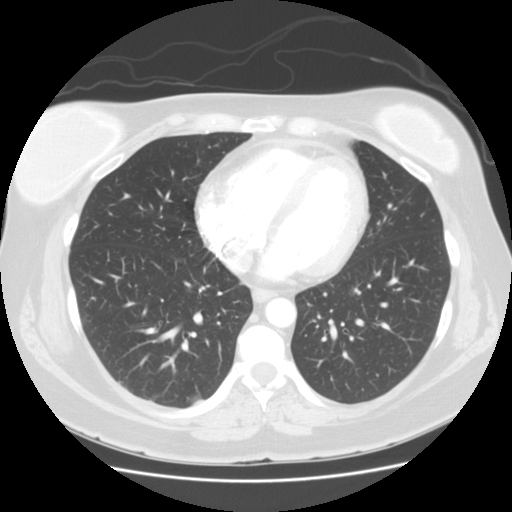
One axial slice (69 of 139, counting up from the lowest) of a chest CT acquired at 120 kVp with the STANDARD kernel; the image is 360 mm wide and the slice is 2.50 mm thick.
The readers outlined no nodule of 3 mm or more on this slice.